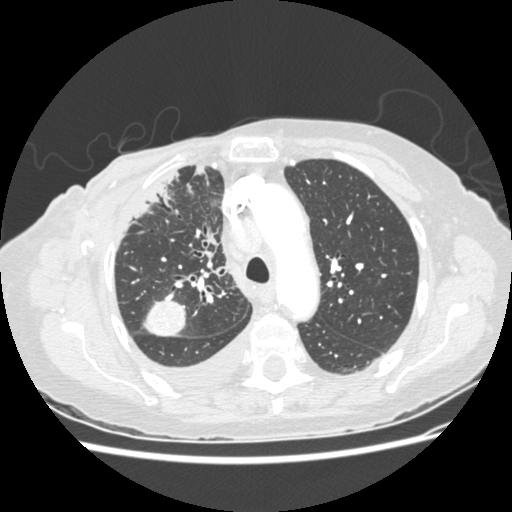
Axial slice 187 of 238 of a chest CT (slice 1 is the lowest), reconstructed with the STANDARD kernel at 120 kVp; 1.25 mm slice thickness and 340 mm image width.
Pulmonary nodule, outlined by two of the four readers. Box on this slice left=144, top=293, right=186, bottom=336, the union of the readers' outlines on this slice; median longest diameter on this slice 29.9 mm (readers' outlines 29.2–30.6 mm). Median ratings and the readers' spread, for the whole nodule: texture 5/5 (solid), both readers agreeing; margin 4.5/5 at the median of two readers, spread 4/5 to 5/5 (circumscribed); sphericity 4/5, both readers agreeing; calcification absent from both readers; internal structure soft tissue, both readers agreeing; subtlety 5/5 from both readers; median malignancy likelihood 4/5 (readers ranged 3–5). Scale key (1–5): texture non-solid→solid, margin indistinct→circumscribed, sphericity linear→round, subtlety extremely subtle→obvious, malignancy likelihood highly unlikely→highly suspicious of cancer. Box edges are in pixels from the top-left corner of the image.